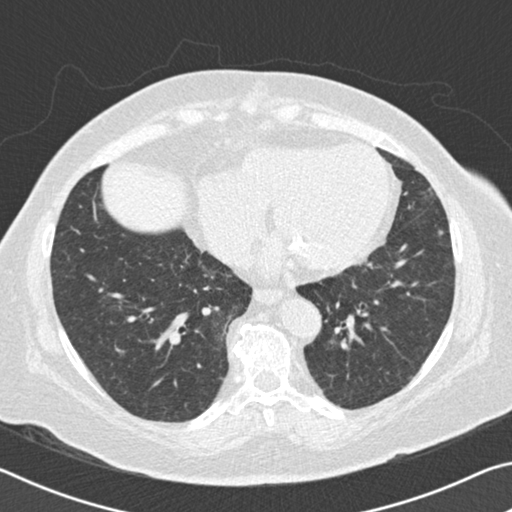
This is axial slice 67 of 167 (slice 1 is the lowest) of a chest CT; the image is 340 mm wide and the slice is 2.00 mm thick. Pulmonary nodule outlined by one of the four readers; box left=437, top=229, right=445, bottom=236 (that reader's outline on this slice); longest diameter on this slice 6.6 mm. Ratings by that reader, for the whole nodule: texture 5/5 (solid); margin 5/5 (circumscribed); sphericity 5/5 (round); calcification absent; internal structure soft tissue; subtlety 4/5; malignancy likelihood 2/5. Scale key (1–5): texture non-solid→solid, margin indistinct→circumscribed, sphericity linear→round, subtlety extremely subtle→obvious, malignancy likelihood highly unlikely→highly suspicious of cancer. Box edges are in pixels from the top-left corner of the image.
Scan settings: 120 kVp, B30f reconstruction kernel.